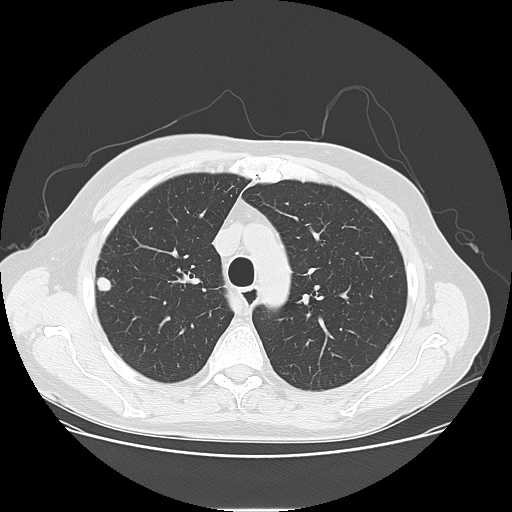
Axial slice 102 of 141 of a chest CT (slice 1 is the lowest), reconstructed with the LUNG kernel at 120 kVp; 2.50 mm slice thickness and 390 mm image width.
Pulmonary nodule outlined by all four readers; box left=97, top=277, right=112, bottom=291 (the union of the readers' outlines on this slice); longest diameter on this slice 12.7 mm on average over the four outlines (11.9–13.6 mm). Ratings, by the readers' most common answer with dissent counted, for the whole nodule: texture 5/5 (solid) from all four readers; margin split among the readers: 4/5 (two), 5/5 (circumscribed) (two); sphericity split among the readers: 4/5 (two), 5/5 (round) (two); calcification absent, all four readers agreeing; internal structure soft tissue, all four readers agreeing; subtlety 5/5, all four readers agreeing; malignancy likelihood 5/5 by two of four readers; the rest gave 3/5 (one), 4/5 (one). Scale key (1–5): texture non-solid→solid, margin indistinct→circumscribed, sphericity linear→round, subtlety extremely subtle→obvious, malignancy likelihood highly unlikely→highly suspicious of cancer. Box edges are in pixels from the top-left corner of the image.